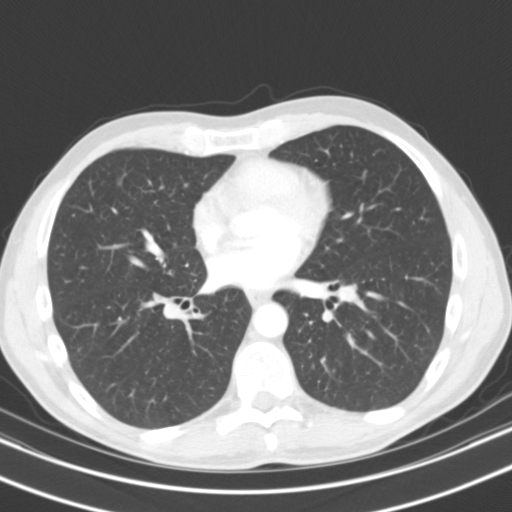
Slice 55/119 of a chest CT, counting up from the lowest; image width 333 mm, slice thickness 3.00 mm. Pulmonary nodule outlined by all four readers, three of them on this slice; box left=117, top=178, right=123, bottom=186 (the union of the readers' outlines on this slice); median longest diameter on this slice 5.0 mm (readers' outlines 4.4–5.8 mm). Ratings, median across the readers with their spread, for the whole nodule: texture 3.5/5 at the median of four readers, spread 1/5 (non-solid) to 4/5; median margin 3/5 (readers ranged 2/5 to 4/5); median sphericity 4.5/5 (readers ranged 4/5 to 5/5 (round)); calcification absent from all four readers; internal structure soft tissue, all four readers agreeing; subtlety 3.5/5 at the median of four readers, spread 1–5; median malignancy likelihood 2/5 (readers ranged 2–3). Scale key (1–5): texture non-solid→solid, margin indistinct→circumscribed, sphericity linear→round, subtlety extremely subtle→obvious, malignancy likelihood highly unlikely→highly suspicious of cancer. Box edges are in pixels from the top-left corner of the image.
Scan settings: 130 kVp, B31s reconstruction kernel.